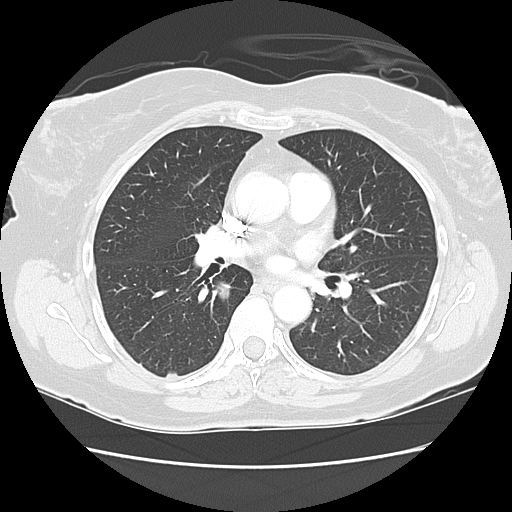
Slice 77/130 of a chest CT, counting up from the lowest; image width 340 mm, slice thickness 2.50 mm. Pulmonary nodule outlined by all four readers; box left=215, top=278, right=230, bottom=300 (the union of the readers' outlines on this slice); longest diameter on this slice 7.2–14.9 mm across the four outlines. Ratings across the readers, for the whole nodule: texture 5/5 (solid), all four readers agreeing; margin from 4/5 to 5/5 (circumscribed) across the four readers; sphericity from 4/5 to 5/5 (round) across the four readers; calcification absent from all four readers; internal structure soft tissue, all four readers agreeing; subtlety 5/5, all four readers agreeing; malignancy likelihood 2–5/5 (the readers disagree). Scale key (1–5): texture non-solid→solid, margin indistinct→circumscribed, sphericity linear→round, subtlety extremely subtle→obvious, malignancy likelihood highly unlikely→highly suspicious of cancer. Box edges are in pixels from the top-left corner of the image.
Acquired at 120 kVp and reconstructed with the LUNG kernel.